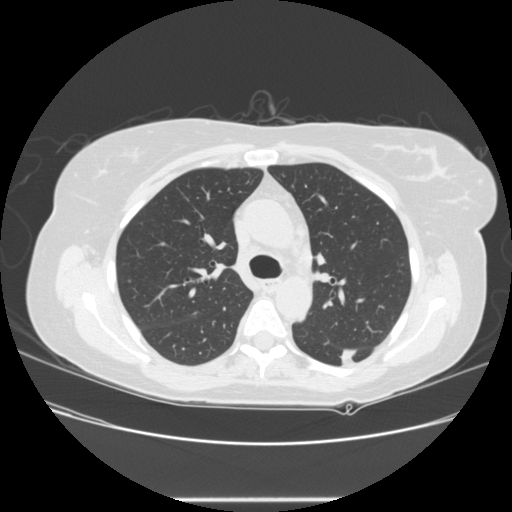
Slice 170/245 of a chest CT, counting up from the lowest; image width 374 mm, slice thickness 1.25 mm. Pulmonary nodule, outlined by all four readers. Box on this slice left=340, top=347, right=357, bottom=367, the union of the readers' outlines on this slice; median longest diameter on this slice 16.2 mm (readers' outlines 15.1–16.6 mm). Ratings, median across the readers with their spread, for the whole nodule: texture 5/5 (solid), all four readers agreeing; margin 3.5/5 at the median of four readers, spread 1/5 (indistinct) to 4/5; median sphericity 2.5/5 (readers ranged 2/5 to 4/5); calcification absent, all four readers agreeing; internal structure soft tissue, all four readers agreeing; subtlety 5/5 from all four readers; median malignancy likelihood 5/5 (readers ranged 4–5). Scale key (1–5): texture non-solid→solid, margin indistinct→circumscribed, sphericity linear→round, subtlety extremely subtle→obvious, malignancy likelihood highly unlikely→highly suspicious of cancer. Box edges are in pixels from the top-left corner of the image.
Tube voltage 120 kVp; convolution kernel STANDARD.